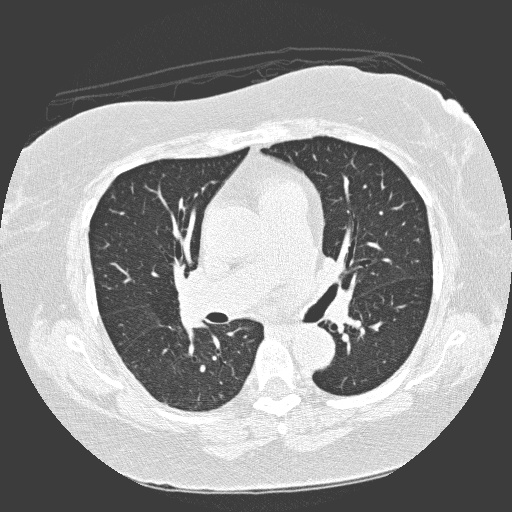
Axial chest CT slice 186 of 300 (counted from the lowest slice); tube voltage 120 kVp, convolution kernel D; slices 1.00 mm thick, image width 335 mm.
None of the four readers outlined a nodule of 3 mm or more on this slice.